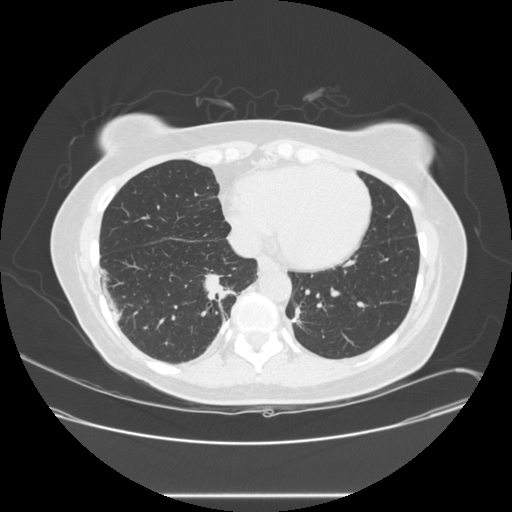
Axial chest CT slice 105 of 257 (counted from the lowest slice); tube voltage 120 kVp, convolution kernel STANDARD; slices 1.25 mm thick, image width 400 mm.
Pulmonary nodule at left=203, top=273, right=236, bottom=302 (box = the union of the readers' outlines on this slice), outlined by all four readers; median longest diameter on this slice 18.5 mm (readers' outlines 15.2–27.3 mm). Ratings, median across the readers with their spread, for the whole nodule: texture 5/5 (solid), all four readers agreeing; median margin 4.5/5 (readers ranged 1/5 (indistinct) to 5/5 (circumscribed)); sphericity 3.5/5 at the median of four readers, spread 3/5 (ovoid) to 4/5; calcification absent from all four readers; internal structure soft tissue from all four readers; subtlety 5/5 from all four readers; malignancy likelihood 5/5, all four readers agreeing. Scale key (1–5): texture non-solid→solid, margin indistinct→circumscribed, sphericity linear→round, subtlety extremely subtle→obvious, malignancy likelihood highly unlikely→highly suspicious of cancer. Box edges are in pixels from the top-left corner of the image.